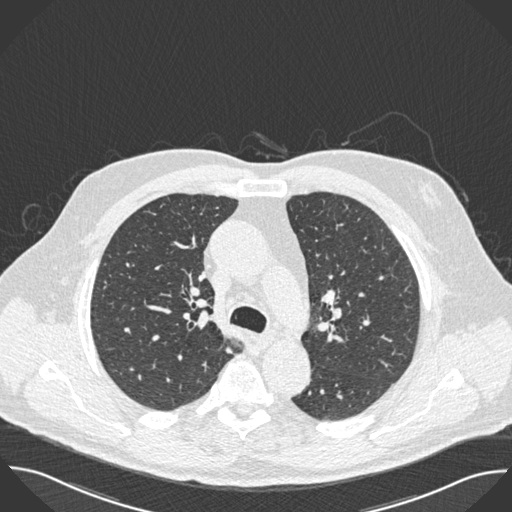
Axial chest CT slice 357 of 493 (counted from the lowest slice); 0.75 mm thick, image width 390 mm. Pulmonary nodule outlined by two of the four readers; box left=225, top=347, right=233, bottom=354 (the union of the readers' outlines on this slice); longest diameter on this slice 6.5 mm on average over the two outlines (5.9–7.0 mm). Ratings, by the readers' most common answer with dissent counted, for the whole nodule: texture 5/5 (solid), both readers agreeing; margin 4/5 from both readers; sphericity 3/5 (ovoid) from both readers; calcification absent, both readers agreeing; internal structure soft tissue, both readers agreeing; subtlety 4/5 from both readers; malignancy likelihood split among the readers: 2/5 (one), 3/5 (one). Scale key (1–5): texture non-solid→solid, margin indistinct→circumscribed, sphericity linear→round, subtlety extremely subtle→obvious, malignancy likelihood highly unlikely→highly suspicious of cancer. Box edges are in pixels from the top-left corner of the image.
Scan settings: 120 kVp, B30f reconstruction kernel.